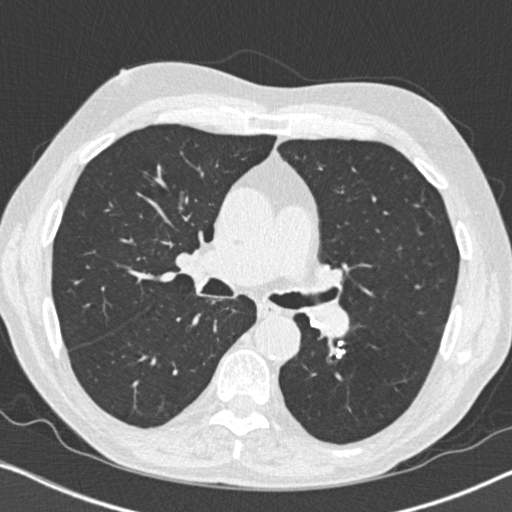
Axial slice 466 of 764 of a chest CT (slice 1 is the lowest), reconstructed with the B31f kernel at 120 kVp; 1.00 mm slice thickness and 331 mm image width.
Pulmonary nodule at left=336, top=349, right=344, bottom=358 (box = that reader's outline on this slice), outlined by one of the four readers; longest diameter on this slice 6.9 mm. Ratings by that reader, for the whole nodule: texture 5/5 (solid); margin 5/5 (circumscribed); sphericity 3/5 (ovoid); calcification solid calcification; internal structure soft tissue; subtlety 5/5; malignancy likelihood 1/5. Scale key (1–5): texture non-solid→solid, margin indistinct→circumscribed, sphericity linear→round, subtlety extremely subtle→obvious, malignancy likelihood highly unlikely→highly suspicious of cancer. Box edges are in pixels from the top-left corner of the image.